Chest CT, axial plane, 120 kVp, kernel LUNG. Slice 60/117 from the bottom of the scan; thickness 2.50 mm; image width 420 mm.
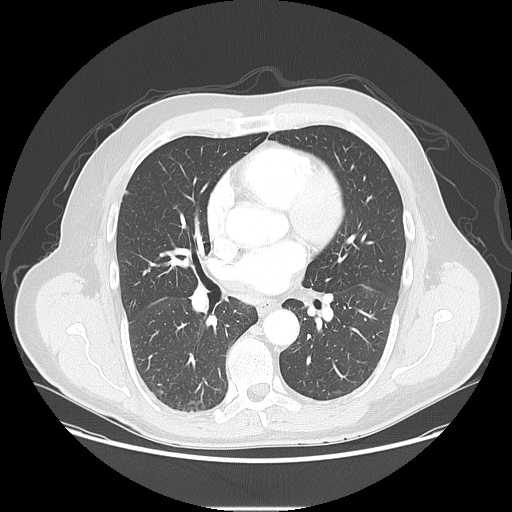
Pulmonary nodule at left=125, top=191, right=128, bottom=194 (box = the union of the readers' outlines on this slice), outlined by three of the four readers, two of them on this slice; the two outlines give a longest diameter on this slice between 3.0 and 3.5 mm. Ratings across the readers, for the whole nodule: texture 5/5 (solid) from all three readers; margin from 4/5 to 5/5 (circumscribed) across the three readers; sphericity from 2/5 to 5/5 (round) across the three readers; calcification absent, all three readers agreeing; internal structure soft tissue, all three readers agreeing; subtlety 3/5, all three readers agreeing; malignancy likelihood 2–3/5 (the readers disagree). Scale key (1–5): texture non-solid→solid, margin indistinct→circumscribed, sphericity linear→round, subtlety extremely subtle→obvious, malignancy likelihood highly unlikely→highly suspicious of cancer. Box edges are in pixels from the top-left corner of the image.